Chest CT, axial plane, 120 kVp, kernel STANDARD. Slice 57/471 from the bottom of the scan; thickness 1.25 mm; image width 300 mm.
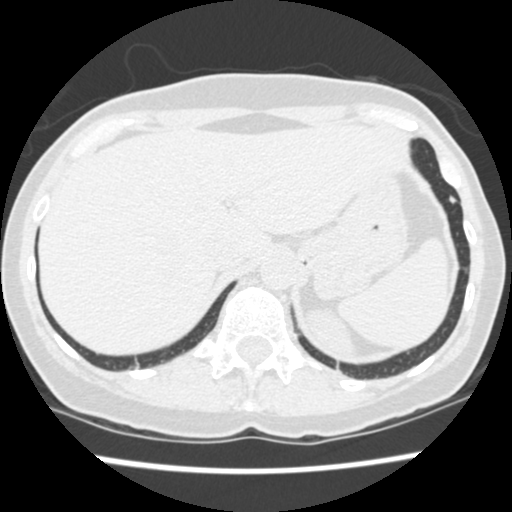
Pulmonary nodule at left=449, top=195, right=458, bottom=205 (box = the union of the readers' outlines on this slice), outlined by all four readers; longest diameter on this slice 5.4–6.7 mm across the four outlines. Ratings across the readers, for the whole nodule: texture 5/5 (solid) from all four readers; margin from 4/5 to 5/5 (circumscribed) across the four readers; sphericity from 3/5 (ovoid) to 5/5 (round) across the four readers; calcification absent, all four readers agreeing; internal structure soft tissue from all four readers; subtlety 3–4/5 (the readers disagree); malignancy likelihood from 2/5 to 4/5 across the four readers. Scale key (1–5): texture non-solid→solid, margin indistinct→circumscribed, sphericity linear→round, subtlety extremely subtle→obvious, malignancy likelihood highly unlikely→highly suspicious of cancer. Box edges are in pixels from the top-left corner of the image.